Axial chest CT slice 183 of 392 (counted from the lowest slice); tube voltage 120 kVp, convolution kernel C; slices 1.50 mm thick, image width 327 mm.
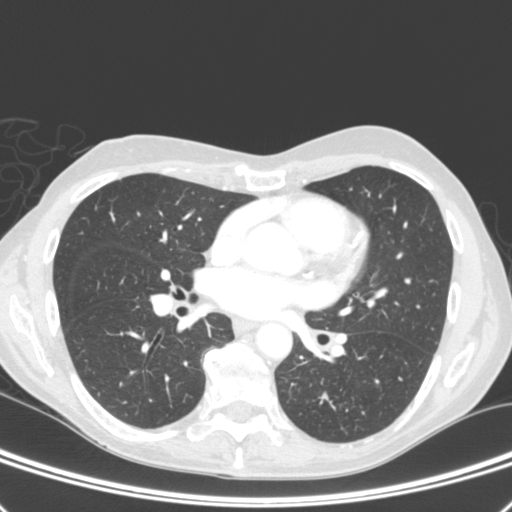
This slice carries no reader outline of a nodule 3 mm or larger.